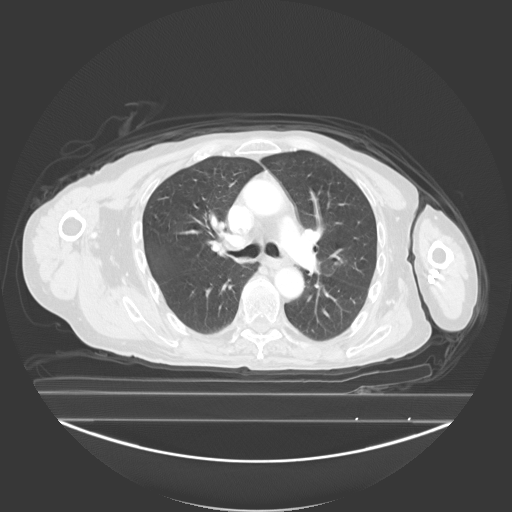
Axial chest CT slice 166 of 278 (counted from the lowest slice); tube voltage 130 kVp, convolution kernel B40s; slices 3.00 mm thick, image width 500 mm.
Pulmonary nodule outlined by three of the four readers, two of them on this slice; box left=333, top=262, right=338, bottom=266 (the union of the readers' outlines on this slice); longest diameter on this slice 2.2–5.7 mm across the two outlines. Ratings across the readers, for the whole nodule: texture from 4/5 to 5/5 (solid) across the three readers; margin 4/5, all three readers agreeing; sphericity from 4/5 to 5/5 (round) across the three readers; calcification absent, all three readers agreeing; internal structure soft tissue, all three readers agreeing; subtlety from 3/5 to 5/5 across the three readers; malignancy likelihood rated between 2 and 4 out of 5 by the three readers. Scale key (1–5): texture non-solid→solid, margin indistinct→circumscribed, sphericity linear→round, subtlety extremely subtle→obvious, malignancy likelihood highly unlikely→highly suspicious of cancer. Box edges are in pixels from the top-left corner of the image.